One axial slice (96 of 141, counting up from the lowest) of a chest CT acquired at 120 kVp with the LUNG kernel; the image is 390 mm wide and the slice is 2.50 mm thick.
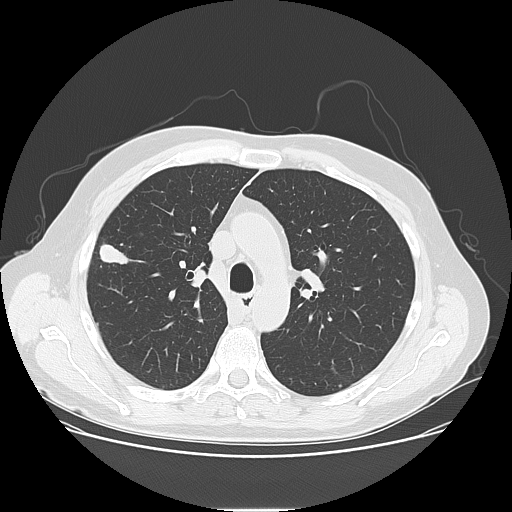
Pulmonary nodule at left=97, top=243, right=129, bottom=265 (box = the union of the readers' outlines on this slice), outlined by all four readers; median longest diameter on this slice 24.3 mm (readers' outlines 23.9–27.6 mm). Median ratings and the readers' spread, for the whole nodule: texture 5/5 (solid) from all four readers; margin 4.5/5 at the median of four readers, spread 3/5 to 5/5 (circumscribed); median sphericity 3/5 (ovoid) (readers ranged 2/5 to 3/5 (ovoid)); calcification absent from all four readers; internal structure soft tissue, all four readers agreeing; subtlety 5/5, all four readers agreeing; median malignancy likelihood 5/5 (readers ranged 3–5). Scale key (1–5): texture non-solid→solid, margin indistinct→circumscribed, sphericity linear→round, subtlety extremely subtle→obvious, malignancy likelihood highly unlikely→highly suspicious of cancer. Box edges are in pixels from the top-left corner of the image.